One axial slice (72 of 121, counting up from the lowest) of a chest CT acquired at 120 kVp with the B31f kernel; the image is 345 mm wide and the slice is 3.00 mm thick.
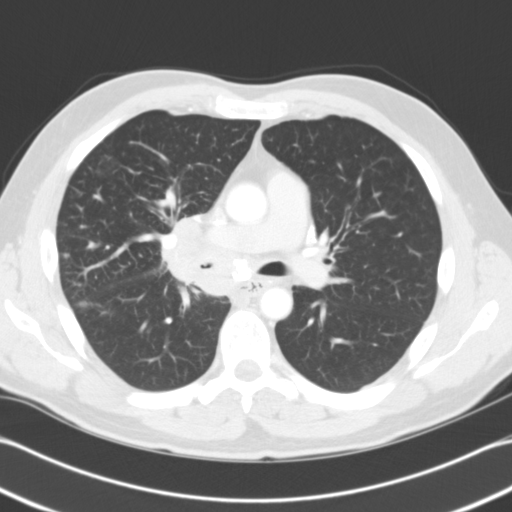
Pulmonary nodule, outlined by two of the four readers. Box on this slice left=63, top=253, right=70, bottom=258, the union of the readers' outlines on this slice; longest diameter on this slice 4.5 mm on average over the two outlines (4.5 mm). Ratings, by the readers' most common answer with dissent counted, for the whole nodule: texture 5/5 (solid) from both readers; margin 5/5 (circumscribed) from both readers; sphericity 5/5 (round), both readers agreeing; calcification absent, both readers agreeing; internal structure soft tissue, both readers agreeing; subtlety split among the readers: 4/5 (one), 5/5 (one); malignancy likelihood 3/5 from both readers. Scale key (1–5): texture non-solid→solid, margin indistinct→circumscribed, sphericity linear→round, subtlety extremely subtle→obvious, malignancy likelihood highly unlikely→highly suspicious of cancer. Box edges are in pixels from the top-left corner of the image.